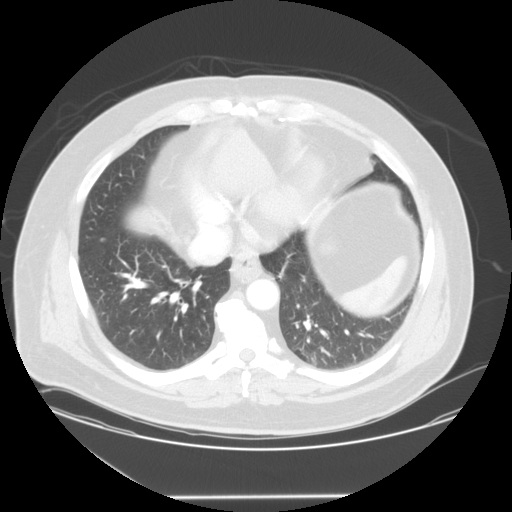
One axial slice (60 of 127, counting up from the lowest) of a chest CT acquired at 120 kVp with the STANDARD kernel; the image is 440 mm wide and the slice is 2.50 mm thick.
Pulmonary nodule at left=101, top=238, right=105, bottom=241 (box = the union of the readers' outlines on this slice), outlined by two of the four readers; longest diameter on this slice 3.7 mm on average over the two outlines (3.1–4.3 mm). The readers' prevailing ratings and who disagreed, for the whole nodule: texture 5/5 (solid) from both readers; margin 5/5 (circumscribed) from both readers; sphericity 5/5 (round), both readers agreeing; calcification absent from both readers; internal structure soft tissue from both readers; subtlety split among the readers: 2/5 (one), 5/5 (one); malignancy likelihood 2/5 from both readers. Scale key (1–5): texture non-solid→solid, margin indistinct→circumscribed, sphericity linear→round, subtlety extremely subtle→obvious, malignancy likelihood highly unlikely→highly suspicious of cancer. Box edges are in pixels from the top-left corner of the image.